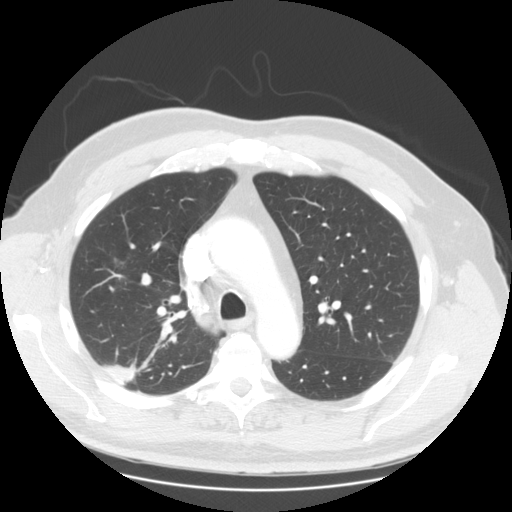
Axial slice 107 of 145 of a chest CT (slice 1 is the lowest), reconstructed with the STANDARD kernel at 120 kVp; 2.50 mm slice thickness and 400 mm image width.
Pulmonary nodule outlined by three of the four readers; box left=101, top=365, right=135, bottom=384 (the union of the readers' outlines on this slice); longest diameter on this slice 23.7 mm on average over the three outlines (22.1–26.7 mm). Ratings, by the readers' most common answer with dissent counted, for the whole nodule: texture 5/5 (solid) by two of three readers; the rest gave 4/5 (one); margin 4/5 by two of three readers; the rest gave 2/5 (one); sphericity split among the readers: 2/5 (one), 3/5 (ovoid) (one), 5/5 (round) (one); calcification absent from all three readers; internal structure soft tissue, all three readers agreeing; subtlety 5/5, all three readers agreeing; malignancy likelihood split among the readers: 3/5 (one), 4/5 (one), 5/5 (one). Scale key (1–5): texture non-solid→solid, margin indistinct→circumscribed, sphericity linear→round, subtlety extremely subtle→obvious, malignancy likelihood highly unlikely→highly suspicious of cancer. Box edges are in pixels from the top-left corner of the image.